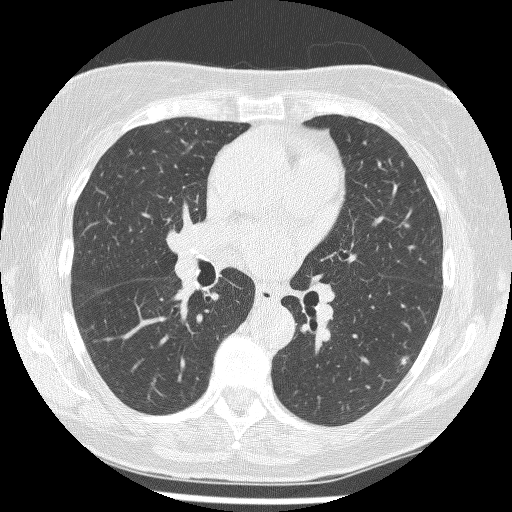
Chest CT, axial plane, 120 kVp, kernel BONE. Slice 138/241 from the bottom of the scan; thickness 1.25 mm; image width 302 mm.
Pulmonary nodule at left=398, top=354, right=413, bottom=370 (box = the union of the readers' outlines on this slice), outlined by all four readers; the four outlines give a longest diameter on this slice between 5.9 and 9.8 mm. Ratings across the readers, for the whole nodule: texture from 4/5 to 5/5 (solid) across the four readers; margin from 1/5 (indistinct) to 3/5 across the four readers; sphericity from 3/5 (ovoid) to 5/5 (round) across the four readers; calcification absent from all four readers; internal structure soft tissue, all four readers agreeing; subtlety from 4/5 to 5/5 across the four readers; malignancy likelihood from 3/5 to 5/5 across the four readers. Scale key (1–5): texture non-solid→solid, margin indistinct→circumscribed, sphericity linear→round, subtlety extremely subtle→obvious, malignancy likelihood highly unlikely→highly suspicious of cancer. Box edges are in pixels from the top-left corner of the image.